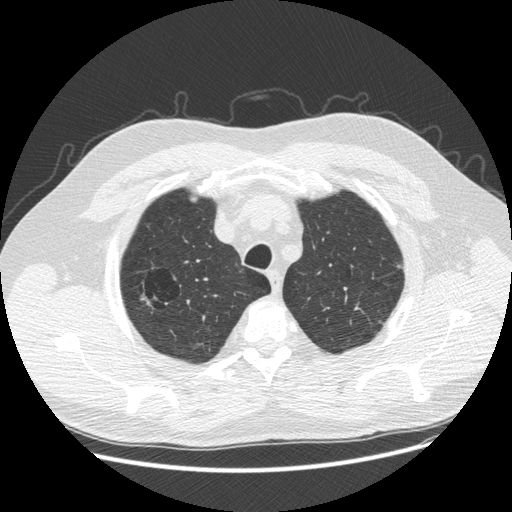
One axial slice (399 of 481, counting up from the lowest) of a chest CT acquired at 120 kVp with the STANDARD kernel; the image is 380 mm wide and the slice is 1.25 mm thick.
Pulmonary nodule outlined by two of the four readers, one of them on this slice; box left=140, top=294, right=149, bottom=302 (the one reader's outline on this slice); longest diameter on this slice 8.0 mm. Ratings across the readers, for the whole nodule: texture 1/5 (non-solid), both readers agreeing; margin from 1/5 (indistinct) to 2/5 across the two readers; sphericity from 3/5 (ovoid) to 5/5 (round) across the two readers; calcification absent from both readers; internal structure soft tissue from both readers; subtlety rated between 1 and 2 out of 5 by the two readers; malignancy likelihood 2–4/5 (the readers disagree). Scale key (1–5): texture non-solid→solid, margin indistinct→circumscribed, sphericity linear→round, subtlety extremely subtle→obvious, malignancy likelihood highly unlikely→highly suspicious of cancer. Box edges are in pixels from the top-left corner of the image.